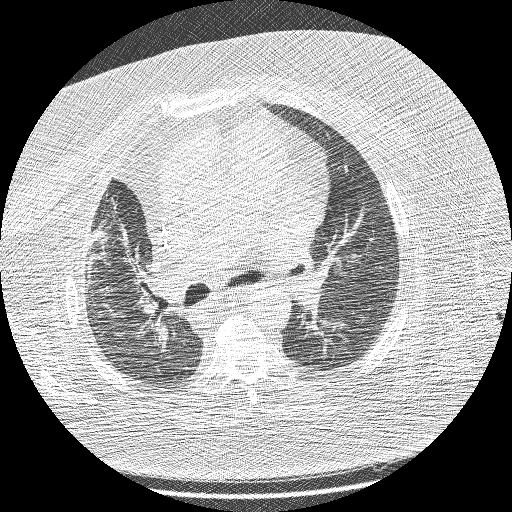
Axial slice 125 of 208 of a chest CT (slice 1 is the lowest), reconstructed with the BONE kernel at 120 kVp; 1.25 mm slice thickness and 370 mm image width.
Pulmonary nodule at left=93, top=222, right=112, bottom=245 (box = the union of the readers' outlines on this slice), outlined by all four readers, three of them on this slice; median longest diameter on this slice 10.7 mm (readers' outlines 9.2–17.8 mm). Median ratings and the readers' spread, for the whole nodule: texture 5/5 (solid), all four readers agreeing; margin 3/5 at the median of four readers, spread 1/5 (indistinct) to 3/5; median sphericity 3/5 (ovoid) (readers ranged 3/5 (ovoid) to 4/5); calcification absent from all four readers; internal structure soft tissue, all four readers agreeing; subtlety 5/5, all four readers agreeing; malignancy likelihood 5/5 from all four readers. Scale key (1–5): texture non-solid→solid, margin indistinct→circumscribed, sphericity linear→round, subtlety extremely subtle→obvious, malignancy likelihood highly unlikely→highly suspicious of cancer. Box edges are in pixels from the top-left corner of the image.